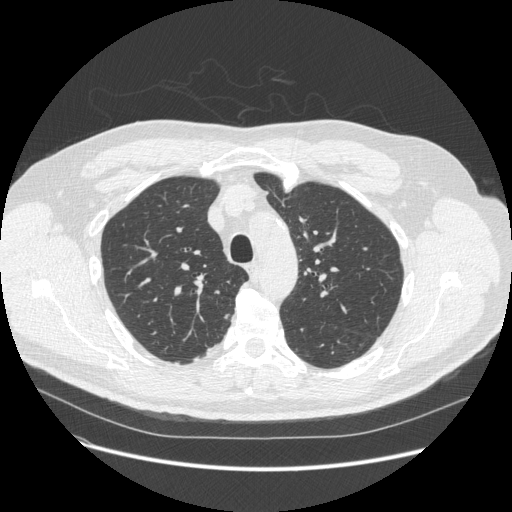
Axial slice 394 of 541 of a chest CT (slice 1 is the lowest), reconstructed with the STANDARD kernel at 120 kVp; 1.25 mm slice thickness and 400 mm image width.
Pulmonary nodule outlined by three of the four readers; box left=223, top=314, right=230, bottom=319 (the union of the readers' outlines on this slice); median longest diameter on this slice 6.1 mm (readers' outlines 4.6–6.3 mm). Median ratings and the readers' spread, for the whole nodule: texture 5/5 (solid), all three readers agreeing; median margin 4/5 (readers ranged 3/5 to 5/5 (circumscribed)); sphericity 3/5 (ovoid) at the median of three readers, spread 2/5 to 4/5; calcification absent, all three readers agreeing; internal structure soft tissue, all three readers agreeing; subtlety 4/5 at the median of three readers, spread 3–5; malignancy likelihood 2/5 at the median of three readers, spread 2–4. Scale key (1–5): texture non-solid→solid, margin indistinct→circumscribed, sphericity linear→round, subtlety extremely subtle→obvious, malignancy likelihood highly unlikely→highly suspicious of cancer. Box edges are in pixels from the top-left corner of the image.